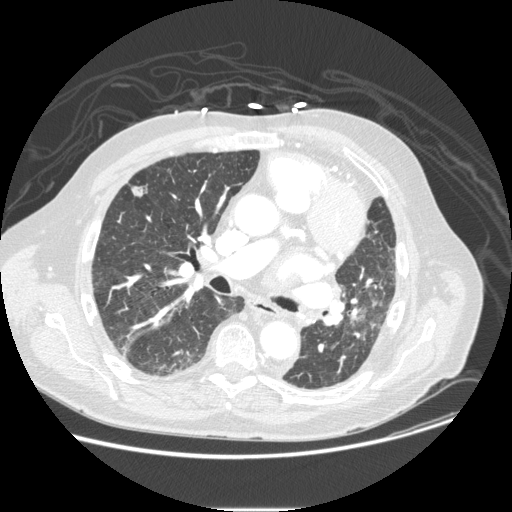
This is axial slice 145 of 232 (slice 1 is the lowest) of a chest CT; the image is 400 mm wide and the slice is 1.25 mm thick. Pulmonary nodule at left=131, top=184, right=148, bottom=198 (box = the union of the readers' outlines on this slice), outlined by all four readers; longest diameter on this slice 13.8 mm on average over the four outlines (13.0–14.4 mm). Ratings, by the readers' most common answer with dissent counted, for the whole nodule: texture split among the readers: 4/5 (two), 5/5 (solid) (two); margin 4/5 by three of four readers; the rest gave 3/5 (one); most readers (three of four) put sphericity at 3/5 (ovoid), others 4/5 (one); calcification absent, all four readers agreeing; internal structure soft tissue from all four readers; subtlety split among the readers: 4/5 (two), 5/5 (two); malignancy likelihood 4/5 by two of four readers; the rest gave 2/5 (one), 3/5 (one). Scale key (1–5): texture non-solid→solid, margin indistinct→circumscribed, sphericity linear→round, subtlety extremely subtle→obvious, malignancy likelihood highly unlikely→highly suspicious of cancer. Box edges are in pixels from the top-left corner of the image.
Acquired at 120 kVp and reconstructed with the STANDARD kernel.